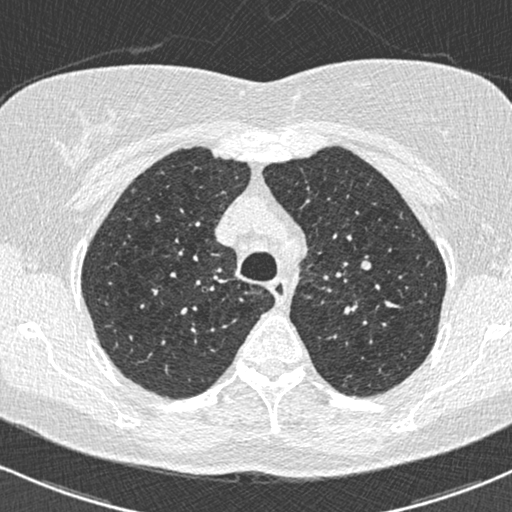
One axial slice (523 of 672, counting up from the lowest) of a chest CT acquired at 120 kVp with the B30f kernel; the image is 311 mm wide and the slice is 0.60 mm thick.
Pulmonary nodule at left=361, top=260, right=372, bottom=270 (box = the union of the readers' outlines on this slice), outlined by all four readers; median longest diameter on this slice 6.9 mm (readers' outlines 6.8–6.9 mm). Median ratings and the readers' spread, for the whole nodule: texture 5/5 (solid), all four readers agreeing; margin 5/5 (circumscribed) at the median of four readers, spread 4/5 to 5/5 (circumscribed); sphericity 5/5 (round) at the median of four readers, spread 3/5 (ovoid) to 5/5 (round); calcification absent from all four readers; internal structure soft tissue from all four readers; subtlety 4/5 at the median of four readers, spread 1–5; malignancy likelihood 3/5 at the median of four readers, spread 2–3. Scale key (1–5): texture non-solid→solid, margin indistinct→circumscribed, sphericity linear→round, subtlety extremely subtle→obvious, malignancy likelihood highly unlikely→highly suspicious of cancer. Box edges are in pixels from the top-left corner of the image.